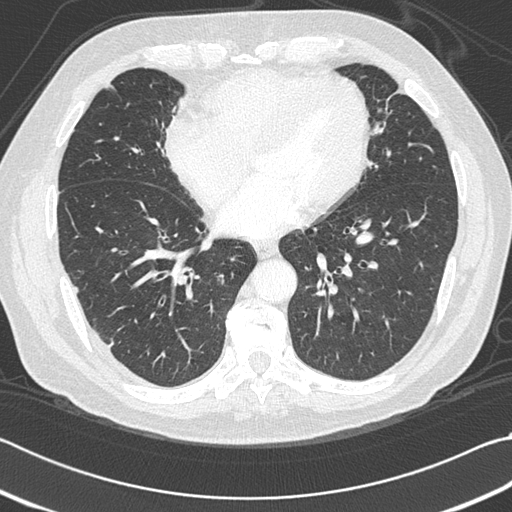
Axial slice 133 of 312 of a chest CT (slice 1 is the lowest), reconstructed with the B45f kernel at 120 kVp; 1.00 mm slice thickness and 340 mm image width.
Pulmonary nodule outlined by one of the four readers; box left=72, top=286, right=78, bottom=293 (that reader's outline on this slice); longest diameter on this slice 6.1 mm. That reader's ratings, for the whole nodule: texture 5/5 (solid); margin 5/5 (circumscribed); sphericity 4/5; calcification absent; internal structure soft tissue; subtlety 4/5; malignancy likelihood 2/5. Scale key (1–5): texture non-solid→solid, margin indistinct→circumscribed, sphericity linear→round, subtlety extremely subtle→obvious, malignancy likelihood highly unlikely→highly suspicious of cancer. Box edges are in pixels from the top-left corner of the image.